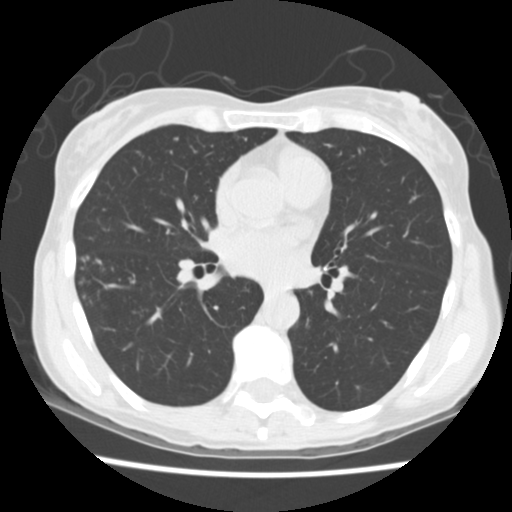
Axial slice 82 of 163 of a chest CT (slice 1 is the lowest), reconstructed with the STANDARD kernel at 120 kVp; 2.50 mm slice thickness and 300 mm image width.
Pulmonary nodule outlined by one of the four readers; box left=172, top=138, right=179, bottom=141 (that reader's outline on this slice); longest diameter on this slice 4.3 mm. That reader's ratings, for the whole nodule: texture 5/5 (solid); margin 5/5 (circumscribed); sphericity 4/5; calcification absent; internal structure soft tissue; subtlety 4/5; malignancy likelihood 2/5. Scale key (1–5): texture non-solid→solid, margin indistinct→circumscribed, sphericity linear→round, subtlety extremely subtle→obvious, malignancy likelihood highly unlikely→highly suspicious of cancer. Box edges are in pixels from the top-left corner of the image.